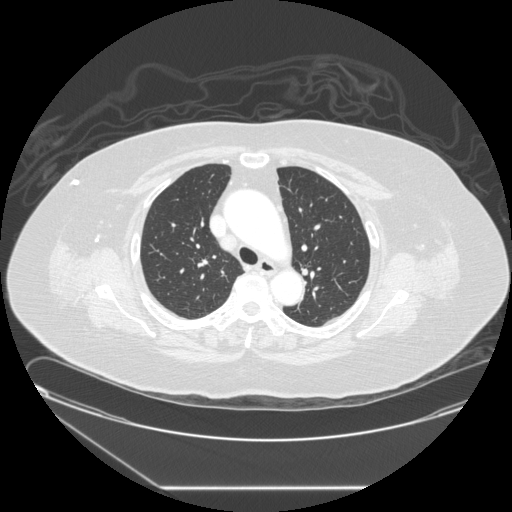
One axial slice (193 of 257, counting up from the lowest) of a chest CT acquired at 120 kVp with the STANDARD kernel; the image is 436 mm wide and the slice is 1.25 mm thick.
None of the four readers outlined a nodule of 3 mm or more on this slice.